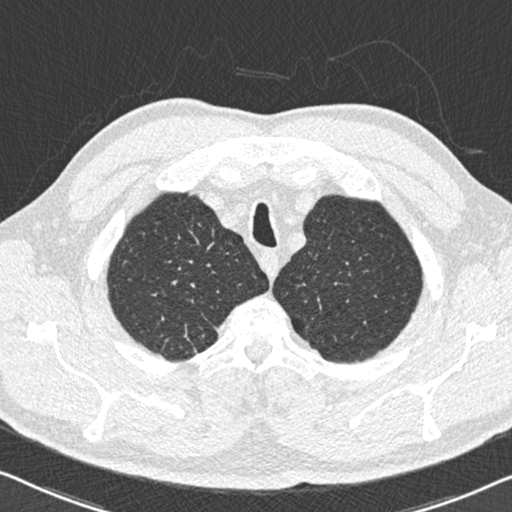
Axial slice 500 of 558 of a chest CT (slice 1 is the lowest), reconstructed with the B30f kernel at 120 kVp; 0.75 mm slice thickness and 332 mm image width.
Pulmonary nodule, outlined by all four readers, one of them on this slice. Box on this slice left=194, top=348, right=197, bottom=353, the one reader's outline on this slice; longest diameter on this slice 3.8 mm. Ratings, by the readers' most common answer with dissent counted, for the whole nodule: texture 5/5 (solid) by three of four readers; the rest gave 4/5 (one); margin 4/5 by three of four readers; the rest gave 5/5 (circumscribed) (one); most readers (three of four) put sphericity at 2/5, others 5/5 (round) (one); calcification absent, all four readers agreeing; internal structure soft tissue from all four readers; subtlety 3/5 by two of four readers; the rest gave 4/5 (one), 5/5 (one); malignancy likelihood split among the readers: 2/5 (two), 3/5 (two). Scale key (1–5): texture non-solid→solid, margin indistinct→circumscribed, sphericity linear→round, subtlety extremely subtle→obvious, malignancy likelihood highly unlikely→highly suspicious of cancer. Box edges are in pixels from the top-left corner of the image.